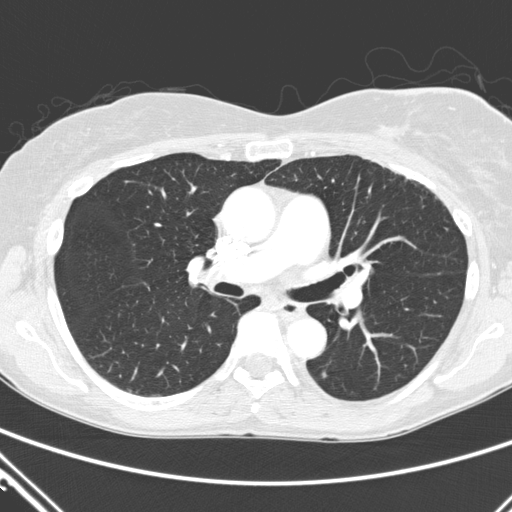
Chest CT, axial plane, 120 kVp, kernel D. Slice 290/411 from the bottom of the scan; thickness 2.00 mm; image width 335 mm.
Pulmonary nodule outlined by one of the four readers; box left=321, top=371, right=327, bottom=379 (that reader's outline on this slice); longest diameter on this slice 5.9 mm. That reader's ratings, for the whole nodule: texture 5/5 (solid); margin 5/5 (circumscribed); sphericity 5/5 (round); calcification absent; internal structure soft tissue; subtlety 3/5; malignancy likelihood 3/5. Scale key (1–5): texture non-solid→solid, margin indistinct→circumscribed, sphericity linear→round, subtlety extremely subtle→obvious, malignancy likelihood highly unlikely→highly suspicious of cancer. Box edges are in pixels from the top-left corner of the image.